Axial chest CT slice 63 of 101 (counted from the lowest slice); tube voltage 120 kVp, convolution kernel B45f; slices 3.00 mm thick, image width 300 mm.
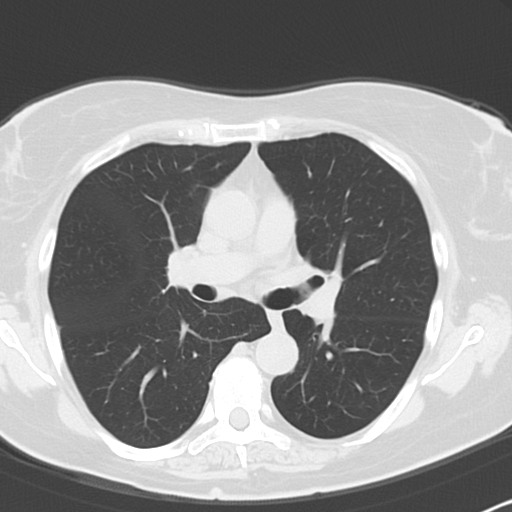
No nodule 3 mm or larger was outlined here by any reader.